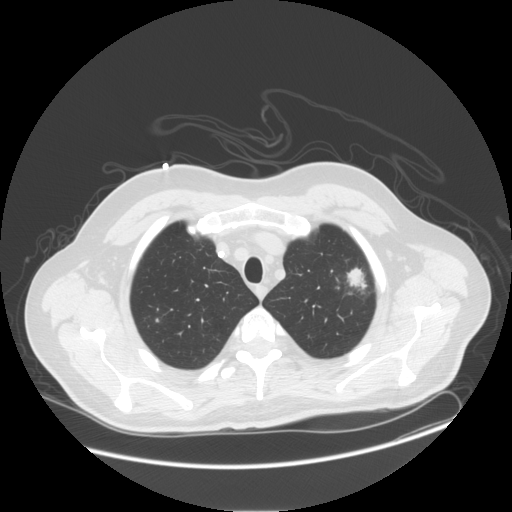
Axial chest CT slice 120 of 143 (counted from the lowest slice); 2.50 mm thick, image width 440 mm. Pulmonary nodule, outlined by all four readers. Box on this slice left=345, top=266, right=368, bottom=291, the union of the readers' outlines on this slice; median longest diameter on this slice 21.2 mm (readers' outlines 20.5–24.1 mm). Median ratings and the readers' spread, for the whole nodule: texture 5/5 (solid) at the median of four readers, spread 4/5 to 5/5 (solid); margin 4.5/5 at the median of four readers, spread 4/5 to 5/5 (circumscribed); sphericity 5/5 (round) at the median of four readers, spread 3/5 (ovoid) to 5/5 (round); calcification absent, all four readers agreeing; internal structure soft tissue from all four readers; subtlety 5/5 at the median of four readers, spread 3–5; malignancy likelihood 5/5 at the median of four readers, spread 2–5. Scale key (1–5): texture non-solid→solid, margin indistinct→circumscribed, sphericity linear→round, subtlety extremely subtle→obvious, malignancy likelihood highly unlikely→highly suspicious of cancer. Box edges are in pixels from the top-left corner of the image.
Scan settings: 120 kVp, STANDARD reconstruction kernel.